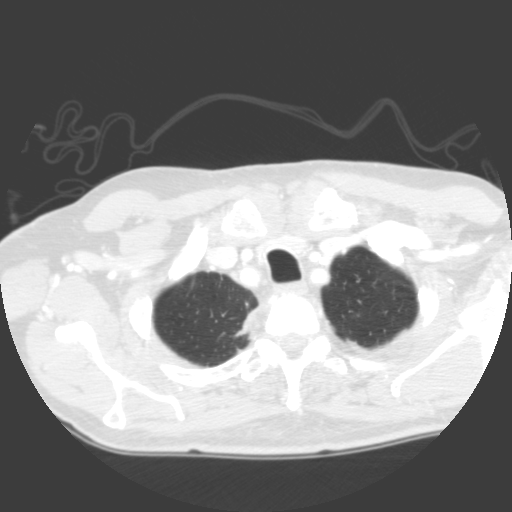
Axial chest CT slice 300 of 335 (counted from the lowest slice); tube voltage 120 kVp, convolution kernel B; slices 2.00 mm thick, image width 319 mm.
Pulmonary nodule outlined by one of the four readers; box left=245, top=301, right=250, bottom=310 (that reader's outline on this slice); longest diameter on this slice 5.7 mm. That reader's ratings, for the whole nodule: texture 4/5; margin 3/5; sphericity 4/5; calcification absent; internal structure soft tissue; subtlety 2/5; malignancy likelihood 1/5. Scale key (1–5): texture non-solid→solid, margin indistinct→circumscribed, sphericity linear→round, subtlety extremely subtle→obvious, malignancy likelihood highly unlikely→highly suspicious of cancer. Box edges are in pixels from the top-left corner of the image.